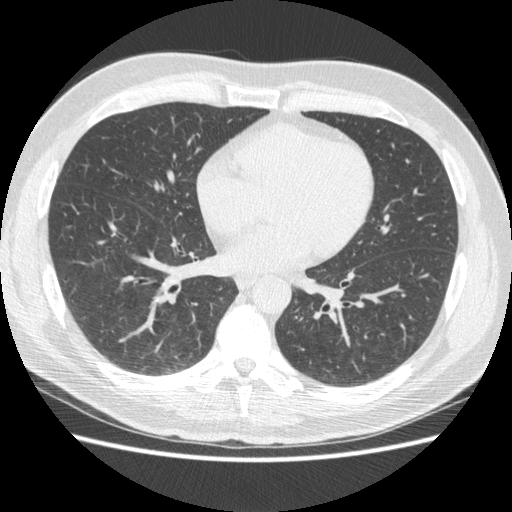
Axial slice 222 of 477 of a chest CT (slice 1 is the lowest), reconstructed with the STANDARD kernel at 120 kVp; 1.25 mm slice thickness and 360 mm image width.
The readers outlined no nodule of 3 mm or more on this slice.